One axial slice (202 of 246, counting up from the lowest) of a chest CT acquired at 120 kVp with the BONE kernel; the image is 300 mm wide and the slice is 1.25 mm thick.
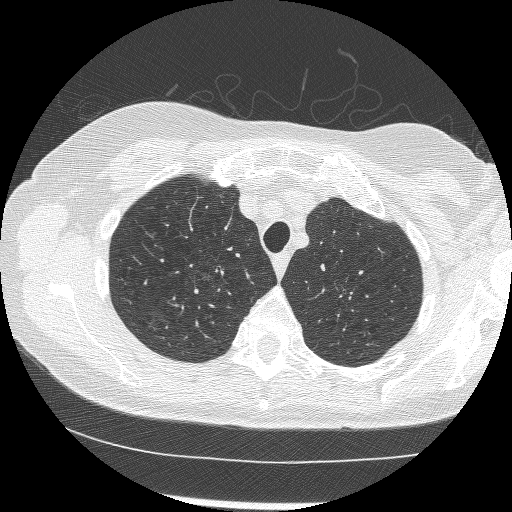
Pulmonary nodule at left=202, top=273, right=211, bottom=280 (box = the one reader's outline on this slice), outlined by all four readers, one of them on this slice; longest diameter on this slice 5.9 mm. Ratings across the readers, for the whole nodule: texture from 3/5 (part-solid) to 5/5 (solid) across the four readers; margin from 1/5 (indistinct) to 3/5 across the four readers; sphericity from 2/5 to 3/5 (ovoid) across the four readers; calcification absent, all four readers agreeing; internal structure soft tissue, all four readers agreeing; subtlety rated between 3 and 5 out of 5 by the four readers; malignancy likelihood rated between 3 and 5 out of 5 by the four readers. Scale key (1–5): texture non-solid→solid, margin indistinct→circumscribed, sphericity linear→round, subtlety extremely subtle→obvious, malignancy likelihood highly unlikely→highly suspicious of cancer. Box edges are in pixels from the top-left corner of the image.